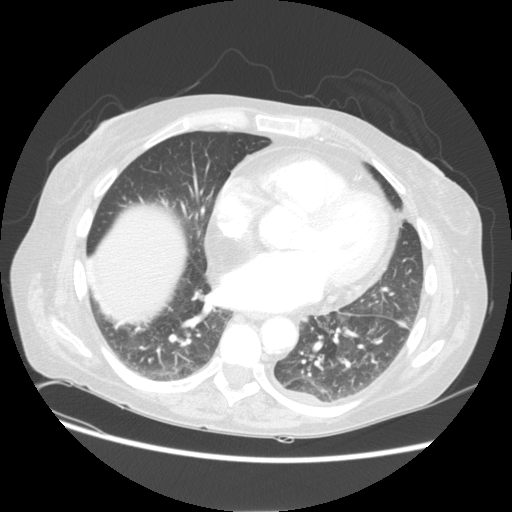
Slice 56/113 of a chest CT, counting up from the lowest; image width 380 mm, slice thickness 2.50 mm. Pulmonary nodule outlined by three of the four readers; box left=395, top=320, right=409, bottom=329 (the union of the readers' outlines on this slice); median longest diameter on this slice 10.3 mm (readers' outlines 8.3–11.3 mm). Median ratings and the readers' spread, for the whole nodule: median texture 5/5 (solid) (readers ranged 4/5 to 5/5 (solid)); margin 5/5 (circumscribed) at the median of three readers, spread 2/5 to 5/5 (circumscribed); sphericity 3/5 (ovoid) at the median of three readers, spread 3/5 (ovoid) to 5/5 (round); calcification absent from all three readers; internal structure soft tissue, all three readers agreeing; median subtlety 4/5 (readers ranged 3–5); median malignancy likelihood 2/5 (readers ranged 2–5). Scale key (1–5): texture non-solid→solid, margin indistinct→circumscribed, sphericity linear→round, subtlety extremely subtle→obvious, malignancy likelihood highly unlikely→highly suspicious of cancer. Box edges are in pixels from the top-left corner of the image.
Scan settings: 120 kVp, STANDARD reconstruction kernel.